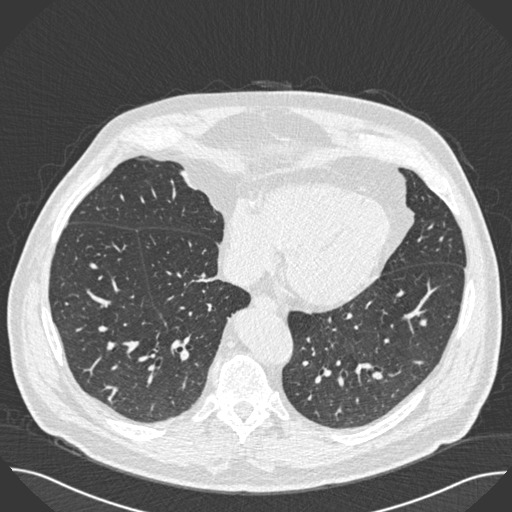
Axial chest CT slice 201 of 493 (counted from the lowest slice); tube voltage 120 kVp, convolution kernel B30f; slices 0.75 mm thick, image width 390 mm.
Pulmonary nodule, outlined by all four readers. Box on this slice left=414, top=361, right=423, bottom=365, the union of the readers' outlines on this slice; median longest diameter on this slice 7.2 mm (readers' outlines 5.4–7.2 mm). Ratings, median across the readers with their spread, for the whole nodule: texture 5/5 (solid), all four readers agreeing; median margin 4.5/5 (readers ranged 4/5 to 5/5 (circumscribed)); sphericity 3/5 (ovoid) from all four readers; calcification: absent (three), solid calcification (one); internal structure soft tissue from all four readers; subtlety 4/5 at the median of four readers, spread 3–5; malignancy likelihood 3/5 at the median of four readers, spread 2–3. Scale key (1–5): texture non-solid→solid, margin indistinct→circumscribed, sphericity linear→round, subtlety extremely subtle→obvious, malignancy likelihood highly unlikely→highly suspicious of cancer. Box edges are in pixels from the top-left corner of the image.